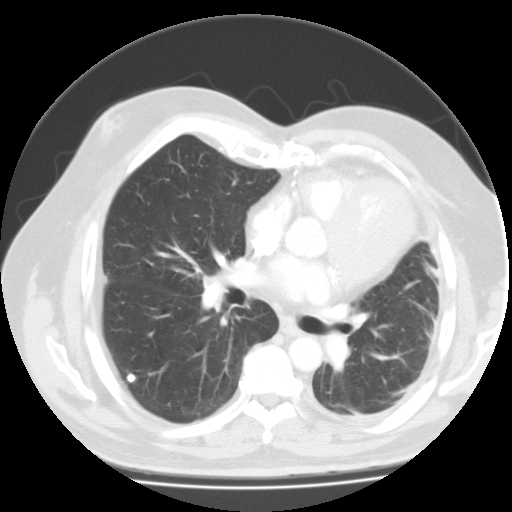
Chest CT, axial plane, 135 kVp, kernel FC01. Slice 66/111 from the bottom of the scan; thickness 3.00 mm; image width 394 mm.
Pulmonary nodule outlined by all four readers; box left=127, top=374, right=135, bottom=383 (the union of the readers' outlines on this slice); longest diameter on this slice 6.9 mm on average over the four outlines (6.6–7.3 mm). Ratings, by the readers' most common answer with dissent counted, for the whole nodule: texture 5/5 (solid) from all four readers; margin 5/5 (circumscribed) from all four readers; sphericity 5/5 (round) by three of four readers; the rest gave 4/5 (one); calcification solid calcification, all four readers agreeing; internal structure soft tissue, all four readers agreeing; subtlety split among the readers: 4/5 (two), 5/5 (two); malignancy likelihood 1/5 from all four readers. Scale key (1–5): texture non-solid→solid, margin indistinct→circumscribed, sphericity linear→round, subtlety extremely subtle→obvious, malignancy likelihood highly unlikely→highly suspicious of cancer. Box edges are in pixels from the top-left corner of the image.